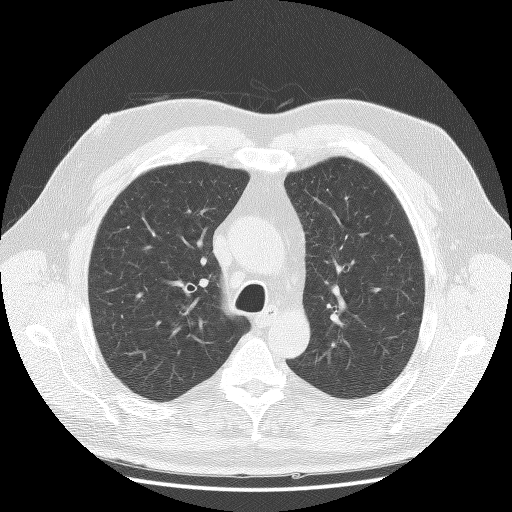
This is axial slice 95 of 129 (slice 1 is the lowest) of a chest CT; the image is 357 mm wide and the slice is 2.50 mm thick. This slice carries no reader outline of a nodule 3 mm or larger.
Tube voltage 140 kVp; convolution kernel BONE.